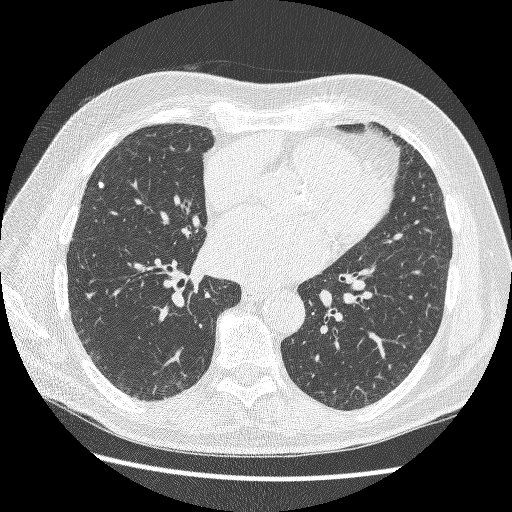
This is axial slice 123 of 264 (slice 1 is the lowest) of a chest CT; the image is 360 mm wide and the slice is 1.25 mm thick. Pulmonary nodule at left=98, top=181, right=105, bottom=189 (box = the union of the readers' outlines on this slice), outlined by all four readers; median longest diameter on this slice 5.7 mm (readers' outlines 4.7–6.0 mm). Median ratings and the readers' spread, for the whole nodule: texture 5/5 (solid) from all four readers; margin 5/5 (circumscribed), all four readers agreeing; median sphericity 4/5 (readers ranged 4/5 to 5/5 (round)); calcification solid calcification from all four readers; internal structure soft tissue from all four readers; subtlety 4/5 at the median of four readers, spread 2–5; malignancy likelihood 1/5, all four readers agreeing. Scale key (1–5): texture non-solid→solid, margin indistinct→circumscribed, sphericity linear→round, subtlety extremely subtle→obvious, malignancy likelihood highly unlikely→highly suspicious of cancer. Box edges are in pixels from the top-left corner of the image.
Acquired at 120 kVp and reconstructed with the BONE kernel.